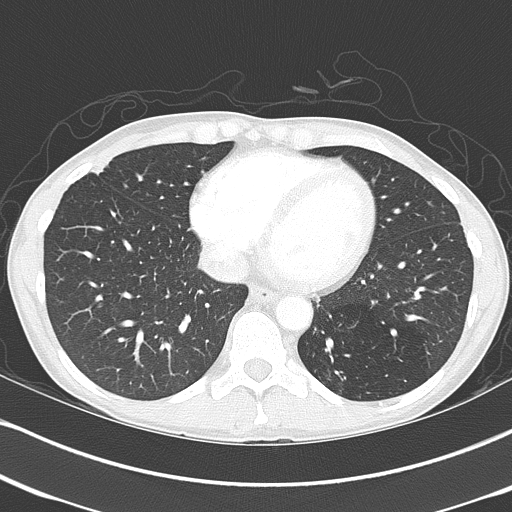
Axial chest CT slice 152 of 368 (counted from the lowest slice); 2.00 mm thick, image width 319 mm. Pulmonary nodule at left=93, top=163, right=107, bottom=175 (box = the one reader's outline on this slice), outlined by all four readers, one of them on this slice; longest diameter on this slice 10.0 mm. Ratings, median across the readers with their spread, for the whole nodule: texture 5/5 (solid), all four readers agreeing; margin 4/5 at the median of four readers, spread 2/5 to 5/5 (circumscribed); sphericity 3/5 (ovoid) at the median of four readers, spread 2/5 to 3/5 (ovoid); calcification split among the readers: laminated calcification (one), absent (one), popcorn calcification (one), non-central calcification (one); internal structure soft tissue from all four readers; subtlety 5/5 from all four readers; median malignancy likelihood 3/5 (readers ranged 1–5). Scale key (1–5): texture non-solid→solid, margin indistinct→circumscribed, sphericity linear→round, subtlety extremely subtle→obvious, malignancy likelihood highly unlikely→highly suspicious of cancer. Box edges are in pixels from the top-left corner of the image.
Acquired at 120 kVp and reconstructed with the B70f kernel.